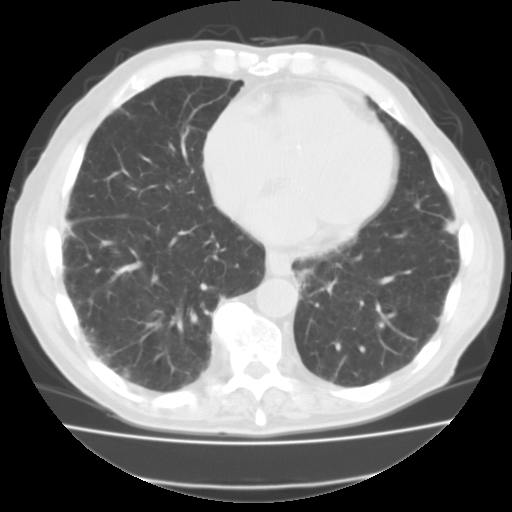
Chest CT, axial plane, 135 kVp, kernel FC01. Slice 39/111 from the bottom of the scan; thickness 3.00 mm; image width 366 mm.
Pulmonary nodule outlined by all four readers; box left=443, top=218, right=459, bottom=235 (the union of the readers' outlines on this slice); median longest diameter on this slice 11.3 mm (readers' outlines 9.3–13.1 mm). Median ratings and the readers' spread, for the whole nodule: texture 5/5 (solid), all four readers agreeing; median margin 5/5 (circumscribed) (readers ranged 4/5 to 5/5 (circumscribed)); sphericity 3.5/5 at the median of four readers, spread 3/5 (ovoid) to 5/5 (round); calcification absent, all four readers agreeing; internal structure soft tissue, all four readers agreeing; subtlety 5/5 from all four readers; median malignancy likelihood 3.5/5 (readers ranged 2–5). Scale key (1–5): texture non-solid→solid, margin indistinct→circumscribed, sphericity linear→round, subtlety extremely subtle→obvious, malignancy likelihood highly unlikely→highly suspicious of cancer. Box edges are in pixels from the top-left corner of the image.